One axial slice (54 of 250, counting up from the lowest) of a chest CT acquired at 120 kVp with the BONE kernel; the image is 300 mm wide and the slice is 1.25 mm thick.
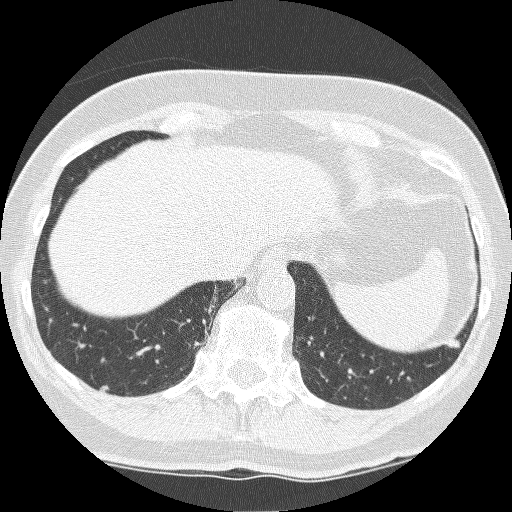
Two pulmonary nodules are outlined on this slice; from the image's left to its right: (1) Pulmonary nodule outlined by three of the four readers; box left=98, top=385, right=109, bottom=393 (the union of the readers' outlines on this slice); the three outlines give a longest diameter on this slice between 5.6 and 7.2 mm. Ratings across the readers, for the whole nodule: texture from 4/5 to 5/5 (solid) across the three readers; margin from 4/5 to 5/5 (circumscribed) across the three readers; sphericity from 3/5 (ovoid) to 4/5 across the three readers; calcification absent from all three readers; internal structure soft tissue from all three readers; subtlety from 4/5 to 5/5 across the three readers; malignancy likelihood rated between 3 and 4 out of 5 by the three readers. (2) Pulmonary nodule outlined by three of the four readers; box left=446, top=339, right=461, bottom=349 (the union of the readers' outlines on this slice); median longest diameter on this slice 9.1 mm (readers' outlines 8.7–10.6 mm). Ratings, median across the readers with their spread, for the whole nodule: texture 5/5 (solid) at the median of three readers, spread 4/5 to 5/5 (solid); margin 4/5 at the median of three readers, spread 3/5 to 4/5; sphericity 3/5 (ovoid) from all three readers; calcification absent from all three readers; internal structure soft tissue from all three readers; median subtlety 5/5 (readers ranged 4–5); median malignancy likelihood 4/5 (readers ranged 3–4). Scale key (1–5): texture non-solid→solid, margin indistinct→circumscribed, sphericity linear→round, subtlety extremely subtle→obvious, malignancy likelihood highly unlikely→highly suspicious of cancer. Box edges are in pixels from the top-left corner of the image.